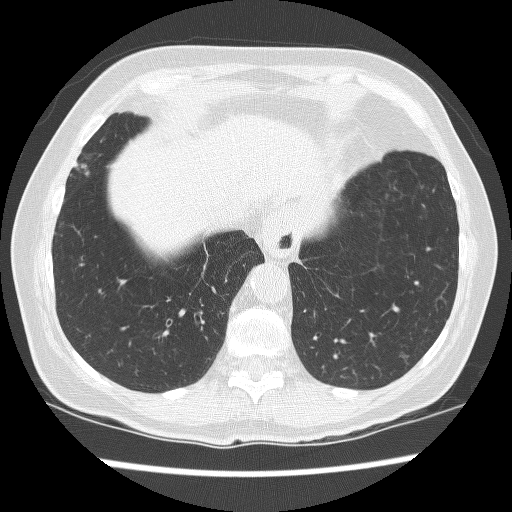
Axial chest CT slice 66 of 241 (counted from the lowest slice); tube voltage 120 kVp, convolution kernel BONE; slices 1.25 mm thick, image width 312 mm.
Pulmonary nodule outlined by one of the four readers; box left=59, top=221, right=65, bottom=228 (that reader's outline on this slice); longest diameter on this slice 5.6 mm. Ratings by that reader, for the whole nodule: texture 1/5 (non-solid); margin 1/5 (indistinct); sphericity 4/5; calcification absent; internal structure soft tissue; subtlety 2/5; malignancy likelihood 3/5. Scale key (1–5): texture non-solid→solid, margin indistinct→circumscribed, sphericity linear→round, subtlety extremely subtle→obvious, malignancy likelihood highly unlikely→highly suspicious of cancer. Box edges are in pixels from the top-left corner of the image.